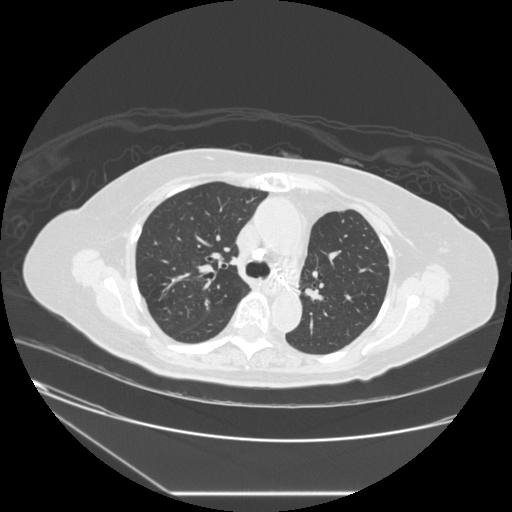
Axial chest CT slice 176 of 241 (counted from the lowest slice); tube voltage 120 kVp, convolution kernel STANDARD; slices 1.25 mm thick, image width 396 mm.
Pulmonary nodule outlined three times (the source holds two more outlines, not used), two of them on this slice; box left=204, top=298, right=210, bottom=310 (the union of the readers' outlines on this slice); longest diameter on this slice 9.1 mm on average over the two outlines (8.6–9.6 mm). Ratings, by the readers' most common answer with dissent counted, for the whole nodule: texture 5/5 (solid) by two of three readers; the rest gave 4/5 (one); margin 4/5 by two of three readers; the rest gave 5/5 (circumscribed) (one); sphericity 3/5 (ovoid) by two of three readers; the rest gave 4/5 (one); calcification non-central calcification by two of three readers, absent (one); internal structure soft tissue, all three readers agreeing; subtlety 5/5, all three readers agreeing; most readers (two of three) put malignancy likelihood at 3/5, others 2/5 (one). Scale key (1–5): texture non-solid→solid, margin indistinct→circumscribed, sphericity linear→round, subtlety extremely subtle→obvious, malignancy likelihood highly unlikely→highly suspicious of cancer. Box edges are in pixels from the top-left corner of the image.